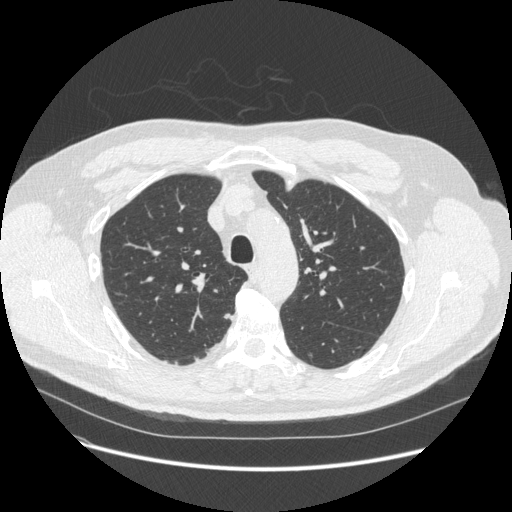
One axial slice (391 of 541, counting up from the lowest) of a chest CT acquired at 120 kVp with the STANDARD kernel; the image is 400 mm wide and the slice is 1.25 mm thick.
Pulmonary nodule at left=223, top=313, right=230, bottom=320 (box = the union of the readers' outlines on this slice), outlined by three of the four readers; median longest diameter on this slice 5.6 mm (readers' outlines 5.2–6.7 mm). Ratings, median across the readers with their spread, for the whole nodule: texture 5/5 (solid) from all three readers; median margin 4/5 (readers ranged 3/5 to 5/5 (circumscribed)); sphericity 3/5 (ovoid) at the median of three readers, spread 2/5 to 4/5; calcification absent from all three readers; internal structure soft tissue from all three readers; median subtlety 4/5 (readers ranged 3–5); median malignancy likelihood 2/5 (readers ranged 2–4). Scale key (1–5): texture non-solid→solid, margin indistinct→circumscribed, sphericity linear→round, subtlety extremely subtle→obvious, malignancy likelihood highly unlikely→highly suspicious of cancer. Box edges are in pixels from the top-left corner of the image.